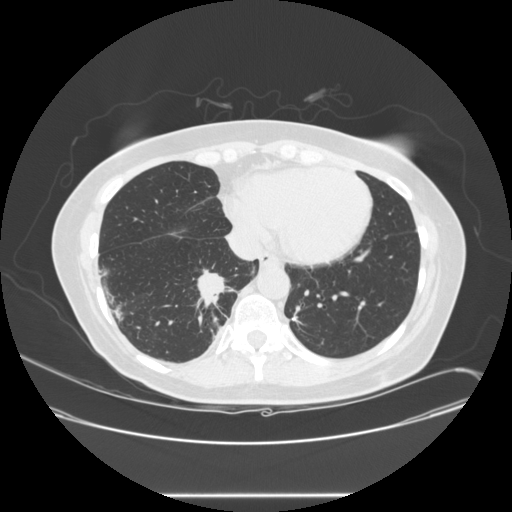
Axial chest CT slice 101 of 257 (counted from the lowest slice); tube voltage 120 kVp, convolution kernel STANDARD; slices 1.25 mm thick, image width 400 mm.
Pulmonary nodule outlined by all four readers; box left=197, top=269, right=227, bottom=318 (the union of the readers' outlines on this slice); median longest diameter on this slice 27.1 mm (readers' outlines 23.6–42.3 mm). Ratings, median across the readers with their spread, for the whole nodule: texture 5/5 (solid) from all four readers; margin 4.5/5 at the median of four readers, spread 1/5 (indistinct) to 5/5 (circumscribed); median sphericity 3.5/5 (readers ranged 3/5 (ovoid) to 4/5); calcification absent from all four readers; internal structure soft tissue from all four readers; subtlety 5/5 from all four readers; malignancy likelihood 5/5, all four readers agreeing. Scale key (1–5): texture non-solid→solid, margin indistinct→circumscribed, sphericity linear→round, subtlety extremely subtle→obvious, malignancy likelihood highly unlikely→highly suspicious of cancer. Box edges are in pixels from the top-left corner of the image.